Axial slice 305 of 413 of a chest CT (slice 1 is the lowest), reconstructed with the STANDARD kernel at 120 kVp; 1.25 mm slice thickness and 360 mm image width.
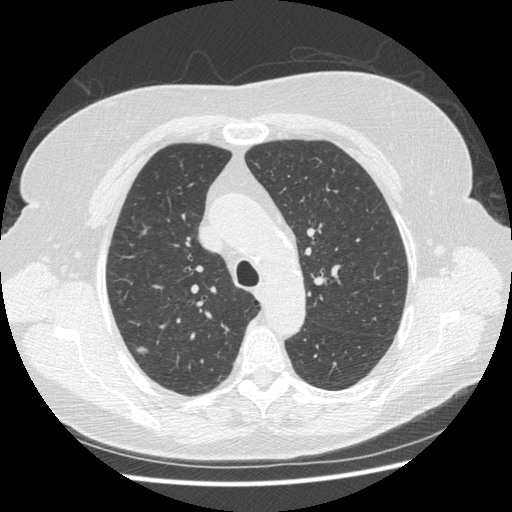
Pulmonary nodule, outlined by three of the four readers. Box on this slice left=135, top=346, right=148, bottom=355, the union of the readers' outlines on this slice; longest diameter on this slice 8.5 mm on average over the three outlines (7.6–9.2 mm). Ratings, by the readers' most common answer with dissent counted, for the whole nodule: texture split among the readers: 2/5 (one), 3/5 (part-solid) (one), 5/5 (solid) (one); margin split among the readers: 1/5 (indistinct) (one), 2/5 (one), 4/5 (one); most readers (two of three) put sphericity at 4/5, others 3/5 (ovoid) (one); calcification absent from all three readers; internal structure soft tissue from all three readers; subtlety 4/5 by two of three readers; the rest gave 5/5 (one); malignancy likelihood 4/5 from all three readers. Scale key (1–5): texture non-solid→solid, margin indistinct→circumscribed, sphericity linear→round, subtlety extremely subtle→obvious, malignancy likelihood highly unlikely→highly suspicious of cancer. Box edges are in pixels from the top-left corner of the image.